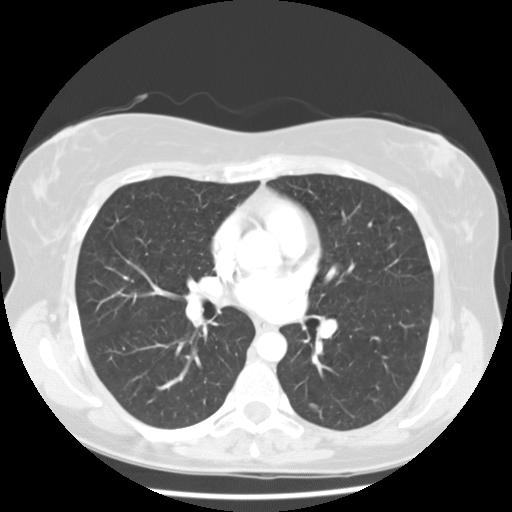
Slice 82/133 of a chest CT, counting up from the lowest; image width 340 mm, slice thickness 2.50 mm. Pulmonary nodule outlined by all four readers, three of them on this slice; box left=308, top=402, right=319, bottom=412 (the union of the readers' outlines on this slice); longest diameter on this slice 6.5 mm on average over the three outlines (3.9–8.1 mm). Ratings, by the readers' most common answer with dissent counted, for the whole nodule: most readers (three of four) put texture at 5/5 (solid), others 4/5 (one); margin 5/5 (circumscribed) by three of four readers; the rest gave 3/5 (one); most readers (three of four) put sphericity at 5/5 (round), others 3/5 (ovoid) (one); calcification absent, all four readers agreeing; internal structure soft tissue, all four readers agreeing; subtlety split among the readers: 3/5 (two), 4/5 (two); malignancy likelihood 3/5 by three of four readers; the rest gave 2/5 (one). Scale key (1–5): texture non-solid→solid, margin indistinct→circumscribed, sphericity linear→round, subtlety extremely subtle→obvious, malignancy likelihood highly unlikely→highly suspicious of cancer. Box edges are in pixels from the top-left corner of the image.
Scan settings: 120 kVp, STANDARD reconstruction kernel.